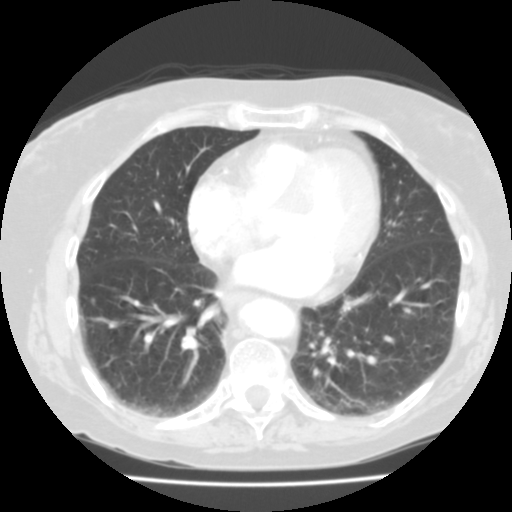
Chest CT, axial plane, 135 kVp, kernel FC03. Slice 52/136 from the bottom of the scan; thickness 2.00 mm; image width 330 mm.
Pulmonary nodule, outlined by one of the four readers. Box on this slice left=85, top=238, right=90, bottom=242, that reader's outline on this slice; longest diameter on this slice 3.6 mm. Ratings by that reader, for the whole nodule: texture 1/5 (non-solid); margin 2/5; sphericity 5/5 (round); calcification absent; internal structure soft tissue; subtlety 1/5; malignancy likelihood 2/5. Scale key (1–5): texture non-solid→solid, margin indistinct→circumscribed, sphericity linear→round, subtlety extremely subtle→obvious, malignancy likelihood highly unlikely→highly suspicious of cancer. Box edges are in pixels from the top-left corner of the image.